Axial slice 162 of 258 of a chest CT (slice 1 is the lowest), reconstructed with the STANDARD kernel at 120 kVp; 1.25 mm slice thickness and 440 mm image width.
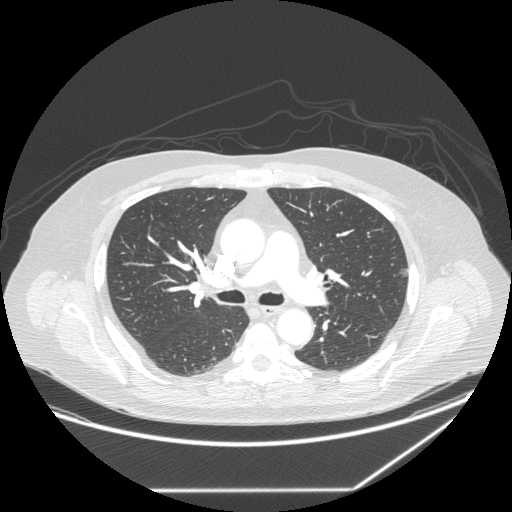
Pulmonary nodule, outlined by two of the four readers, one of them on this slice. Box on this slice left=402, top=269, right=406, bottom=274, the one reader's outline on this slice; longest diameter on this slice 5.5 mm. Ratings across the readers, for the whole nodule: texture 3/5 (part-solid) from both readers; margin from 2/5 to 3/5 across the two readers; sphericity from 3/5 (ovoid) to 4/5 across the two readers; calcification absent, both readers agreeing; internal structure soft tissue, both readers agreeing; subtlety rated between 4 and 5 out of 5 by the two readers; malignancy likelihood 3/5, both readers agreeing. Scale key (1–5): texture non-solid→solid, margin indistinct→circumscribed, sphericity linear→round, subtlety extremely subtle→obvious, malignancy likelihood highly unlikely→highly suspicious of cancer. Box edges are in pixels from the top-left corner of the image.